One axial slice (144 of 250, counting up from the lowest) of a chest CT acquired at 120 kVp with the BONE kernel; the image is 300 mm wide and the slice is 1.25 mm thick.
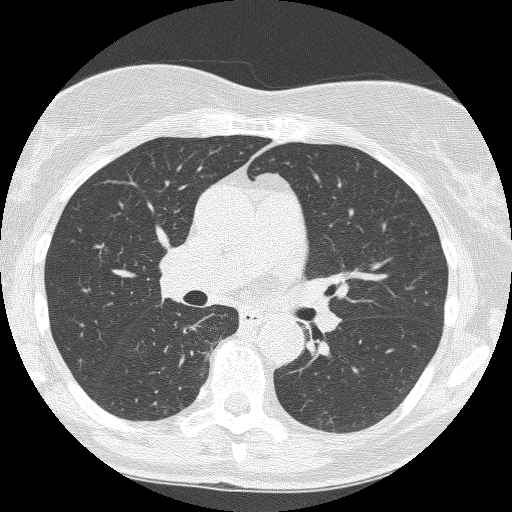
None of the four readers outlined a nodule of 3 mm or more on this slice.